Chest CT, axial plane, 120 kVp, kernel STANDARD. Slice 49/255 from the bottom of the scan; thickness 2.50 mm; image width 340 mm.
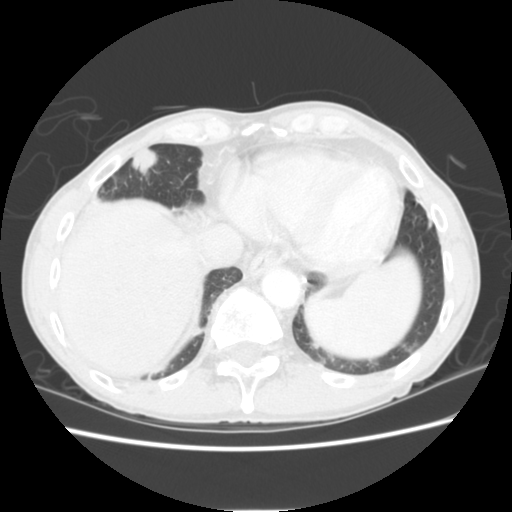
Two pulmonary nodules are outlined on this slice; from the image's left to its right: (1) Pulmonary nodule outlined by all four readers; box left=128, top=147, right=157, bottom=176 (the union of the readers' outlines on this slice); longest diameter on this slice 18.1 mm on average over the four outlines (16.2–20.8 mm). The readers' prevailing ratings and who disagreed, for the whole nodule: texture 5/5 (solid), all four readers agreeing; margin split among the readers: 4/5 (two), 5/5 (circumscribed) (two); sphericity 4/5 by two of four readers; the rest gave 3/5 (ovoid) (one), 5/5 (round) (one); calcification absent, all four readers agreeing; internal structure soft tissue from all four readers; subtlety 5/5, all four readers agreeing; most readers (three of four) put malignancy likelihood at 5/5, others 3/5 (one). (2) Pulmonary nodule, outlined by one of the four readers. Box on this slice left=313, top=344, right=320, bottom=349, that reader's outline on this slice; longest diameter on this slice 5.1 mm. That reader's ratings, for the whole nodule: texture 5/5 (solid); margin 5/5 (circumscribed); sphericity 4/5; calcification absent; internal structure soft tissue; subtlety 2/5; malignancy likelihood 2/5. Scale key (1–5): texture non-solid→solid, margin indistinct→circumscribed, sphericity linear→round, subtlety extremely subtle→obvious, malignancy likelihood highly unlikely→highly suspicious of cancer. Box edges are in pixels from the top-left corner of the image.